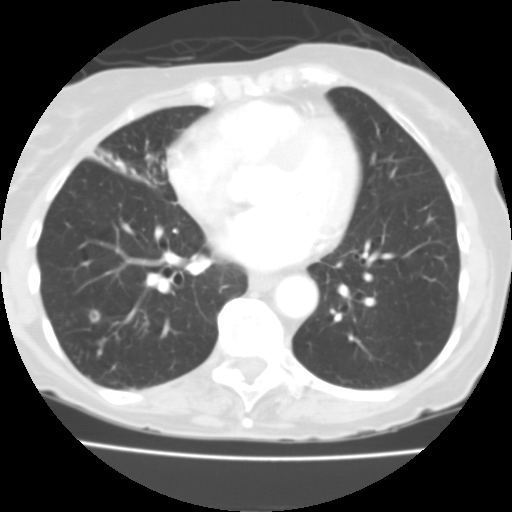
One axial slice (45 of 108, counting up from the lowest) of a chest CT acquired at 135 kVp with the FC01 kernel; the image is 289 mm wide and the slice is 3.00 mm thick.
Pulmonary nodule, outlined by two of the four readers, one of them on this slice. Box on this slice left=90, top=310, right=100, bottom=322, the one reader's outline on this slice; longest diameter on this slice 7.0 mm. Ratings, median across the readers with their spread, for the whole nodule: texture 4/5 at the median of two readers, spread 3/5 (part-solid) to 5/5 (solid); margin 3/5 from both readers; median sphericity 4/5 (readers ranged 3/5 (ovoid) to 5/5 (round)); calcification absent, both readers agreeing; internal structure split among the readers: soft tissue (one), air (one); subtlety 4/5 from both readers; malignancy likelihood 3/5 from both readers. Scale key (1–5): texture non-solid→solid, margin indistinct→circumscribed, sphericity linear→round, subtlety extremely subtle→obvious, malignancy likelihood highly unlikely→highly suspicious of cancer. Box edges are in pixels from the top-left corner of the image.